Chest CT, axial plane, 120 kVp, kernel STANDARD. Slice 77/133 from the bottom of the scan; thickness 2.50 mm; image width 360 mm.
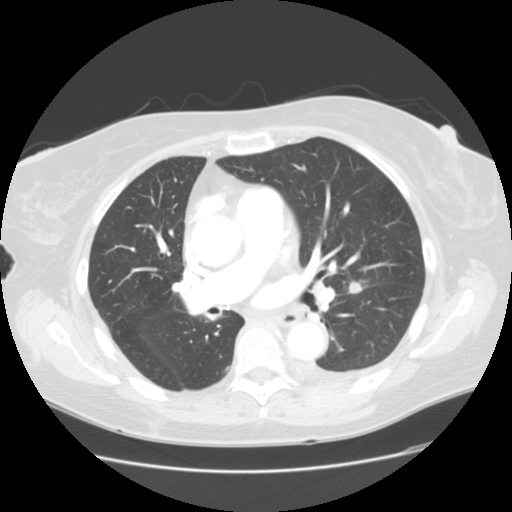
Pulmonary nodule, outlined by all four readers. Box on this slice left=347, top=281, right=364, bottom=294, the union of the readers' outlines on this slice; longest diameter on this slice 11.3 mm on average over the four outlines (10.1–12.4 mm). Ratings, by the readers' most common answer with dissent counted, for the whole nodule: texture 5/5 (solid) from all four readers; margin 5/5 (circumscribed) by two of four readers; the rest gave 3/5 (one), 4/5 (one); sphericity 5/5 (round) by two of four readers; the rest gave 3/5 (ovoid) (one), 4/5 (one); calcification absent from all four readers; internal structure soft tissue by three of four readers, fluid (one); subtlety split among the readers: 4/5 (two), 5/5 (two); malignancy likelihood split among the readers: 2/5 (two), 3/5 (two). Scale key (1–5): texture non-solid→solid, margin indistinct→circumscribed, sphericity linear→round, subtlety extremely subtle→obvious, malignancy likelihood highly unlikely→highly suspicious of cancer. Box edges are in pixels from the top-left corner of the image.